Chest CT, axial plane, 120 kVp, kernel STANDARD. Slice 92/261 from the bottom of the scan; thickness 1.25 mm; image width 349 mm.
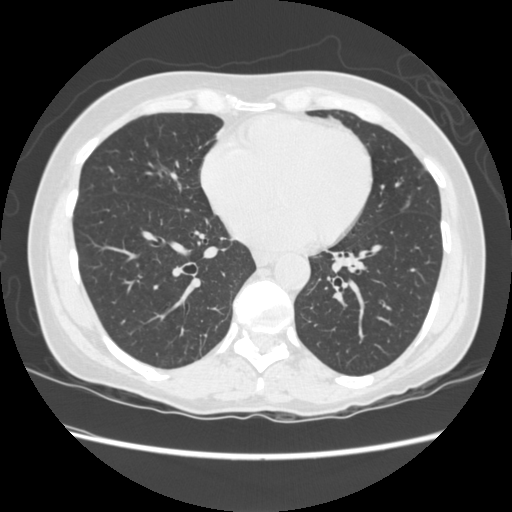
No nodule 3 mm or larger was outlined here by any reader.